Axial chest CT slice 198 of 347 (counted from the lowest slice); tube voltage 120 kVp, convolution kernel B45f; slices 1.00 mm thick, image width 320 mm.
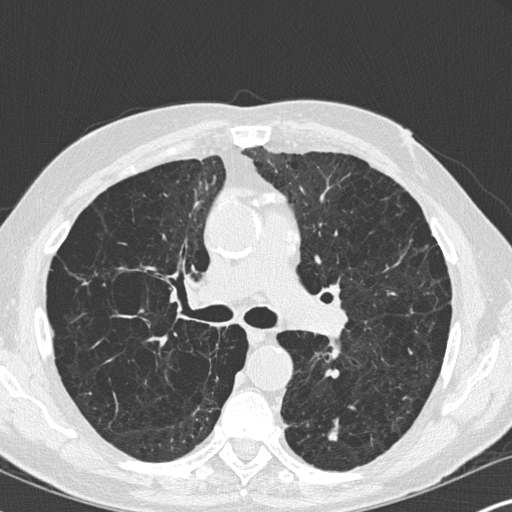
Pulmonary nodule at left=328, top=418, right=339, bottom=441 (box = the union of the readers' outlines on this slice), outlined by all four readers; median longest diameter on this slice 12.1 mm (readers' outlines 8.7–15.2 mm). Ratings, median across the readers with their spread, for the whole nodule: texture 5/5 (solid) at the median of four readers, spread 4/5 to 5/5 (solid); margin 3.5/5 at the median of four readers, spread 2/5 to 5/5 (circumscribed); sphericity 3/5 (ovoid) at the median of four readers, spread 2/5 to 4/5; calcification absent from all four readers; internal structure soft tissue from all four readers; median subtlety 4/5 (readers ranged 4–5); malignancy likelihood 3.5/5 at the median of four readers, spread 3–4. Scale key (1–5): texture non-solid→solid, margin indistinct→circumscribed, sphericity linear→round, subtlety extremely subtle→obvious, malignancy likelihood highly unlikely→highly suspicious of cancer. Box edges are in pixels from the top-left corner of the image.